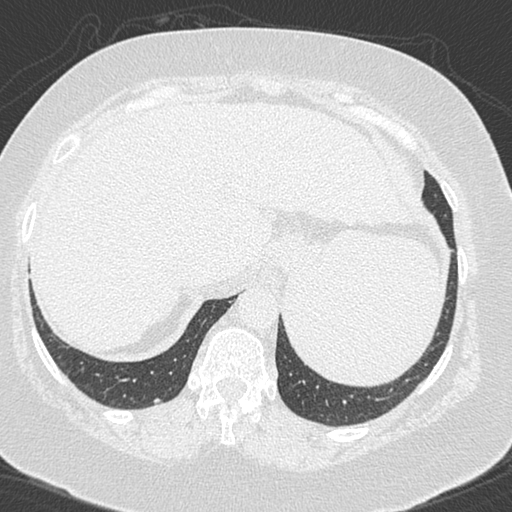
One axial slice (72 of 300, counting up from the lowest) of a chest CT acquired at 120 kVp with the B45f kernel; the image is 310 mm wide and the slice is 1.00 mm thick.
Pulmonary nodule outlined by two of the four readers; box left=153, top=398, right=161, bottom=404 (the union of the readers' outlines on this slice); longest diameter on this slice 5.0–5.4 mm across the two outlines. The readers' ratings, as ranges where they differ, for the whole nodule: texture 5/5 (solid) from both readers; margin 4/5, both readers agreeing; sphericity 4/5, both readers agreeing; calcification absent, both readers agreeing; internal structure soft tissue, both readers agreeing; subtlety from 1/5 to 2/5 across the two readers; malignancy likelihood 3/5, both readers agreeing. Scale key (1–5): texture non-solid→solid, margin indistinct→circumscribed, sphericity linear→round, subtlety extremely subtle→obvious, malignancy likelihood highly unlikely→highly suspicious of cancer. Box edges are in pixels from the top-left corner of the image.